Axial slice 98 of 132 of a chest CT (slice 1 is the lowest), reconstructed with the BONE kernel at 140 kVp; 2.50 mm slice thickness and 360 mm image width.
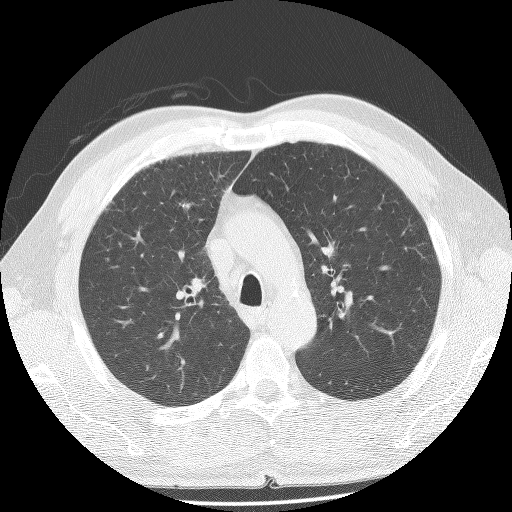
This slice carries no reader outline of a nodule 3 mm or larger.